Axial slice 93 of 117 of a chest CT (slice 1 is the lowest), reconstructed with the STANDARD kernel at 120 kVp; 2.50 mm slice thickness and 400 mm image width.
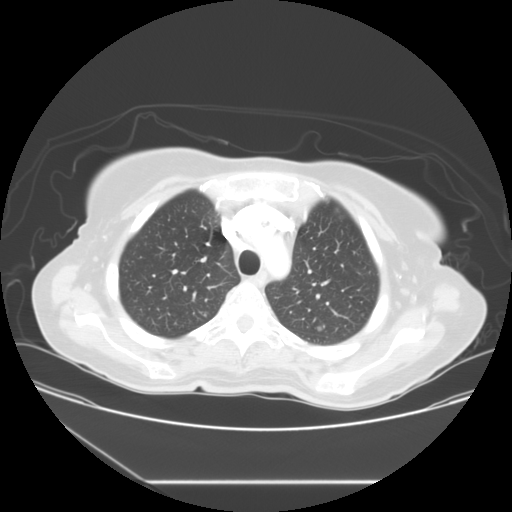
Pulmonary nodule outlined by all four readers; box left=317, top=326, right=322, bottom=331 (the union of the readers' outlines on this slice); longest diameter on this slice 4.3 mm on average over the four outlines (3.9–5.0 mm). The readers' prevailing ratings and who disagreed, for the whole nodule: texture 5/5 (solid) from all four readers; margin 5/5 (circumscribed) by three of four readers; the rest gave 4/5 (one); sphericity 5/5 (round) from all four readers; calcification absent, all four readers agreeing; internal structure soft tissue, all four readers agreeing; subtlety 3/5 by two of four readers; the rest gave 4/5 (one), 5/5 (one); malignancy likelihood split among the readers: 2/5 (two), 3/5 (two). Scale key (1–5): texture non-solid→solid, margin indistinct→circumscribed, sphericity linear→round, subtlety extremely subtle→obvious, malignancy likelihood highly unlikely→highly suspicious of cancer. Box edges are in pixels from the top-left corner of the image.